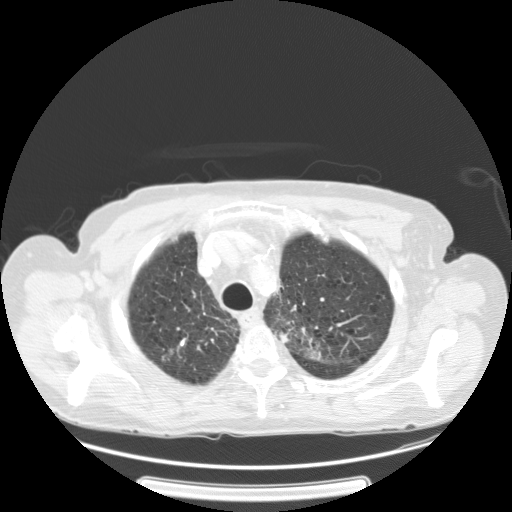
This is axial slice 111 of 137 (slice 1 is the lowest) of a chest CT; the image is 400 mm wide and the slice is 2.50 mm thick. Pulmonary nodule, outlined by one of the four readers. Box on this slice left=280, top=333, right=288, bottom=344, that reader's outline on this slice; longest diameter on this slice 8.9 mm. That reader's ratings, for the whole nodule: texture 3/5 (part-solid); margin 1/5 (indistinct); sphericity 4/5; calcification absent; internal structure soft tissue; subtlety 4/5; malignancy likelihood 3/5. Scale key (1–5): texture non-solid→solid, margin indistinct→circumscribed, sphericity linear→round, subtlety extremely subtle→obvious, malignancy likelihood highly unlikely→highly suspicious of cancer. Box edges are in pixels from the top-left corner of the image.
Scan settings: 120 kVp, STANDARD reconstruction kernel.